Axial chest CT slice 198 of 241 (counted from the lowest slice); tube voltage 120 kVp, convolution kernel STANDARD; slices 1.25 mm thick, image width 396 mm.
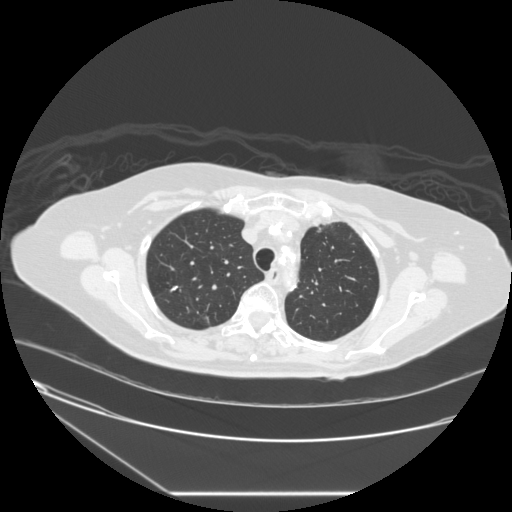
Pulmonary nodule at left=171, top=285, right=179, bottom=291 (box = the union of the readers' outlines on this slice), outlined by two of the four readers; longest diameter on this slice 5.8 mm on average over the two outlines (5.0–6.6 mm). Ratings, by the readers' most common answer with dissent counted, for the whole nodule: texture 5/5 (solid) from both readers; margin 5/5 (circumscribed), both readers agreeing; sphericity split among the readers: 2/5 (one), 3/5 (ovoid) (one); calcification split among the readers: absent (one), solid calcification (one); internal structure soft tissue from both readers; subtlety split among the readers: 3/5 (one), 5/5 (one); malignancy likelihood split among the readers: 1/5 (one), 2/5 (one). Scale key (1–5): texture non-solid→solid, margin indistinct→circumscribed, sphericity linear→round, subtlety extremely subtle→obvious, malignancy likelihood highly unlikely→highly suspicious of cancer. Box edges are in pixels from the top-left corner of the image.